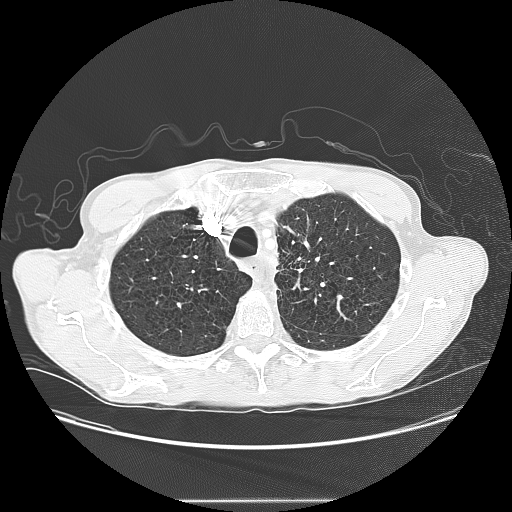
Chest CT, axial plane, 120 kVp, kernel LUNG. Slice 119/145 from the bottom of the scan; thickness 2.50 mm; image width 400 mm.
Pulmonary nodule, outlined by one of the four readers. Box on this slice left=294, top=257, right=302, bottom=264, that reader's outline on this slice; longest diameter on this slice 7.8 mm. That reader's ratings, for the whole nodule: texture 5/5 (solid); margin 2/5; sphericity 5/5 (round); calcification absent; internal structure soft tissue; subtlety 4/5; malignancy likelihood 5/5. Scale key (1–5): texture non-solid→solid, margin indistinct→circumscribed, sphericity linear→round, subtlety extremely subtle→obvious, malignancy likelihood highly unlikely→highly suspicious of cancer. Box edges are in pixels from the top-left corner of the image.